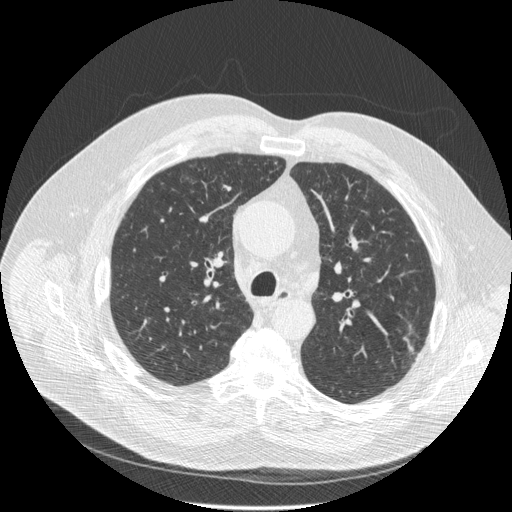
Axial slice 336 of 516 of a chest CT (slice 1 is the lowest), reconstructed with the STANDARD kernel at 120 kVp; 1.25 mm slice thickness and 420 mm image width.
Pulmonary nodule outlined by three of the four readers; box left=401, top=323, right=418, bottom=353 (the union of the readers' outlines on this slice); longest diameter on this slice 10.7–24.9 mm across the three outlines. The readers' ratings, as ranges where they differ, for the whole nodule: texture from 3/5 (part-solid) to 5/5 (solid) across the three readers; margin from 3/5 to 4/5 across the three readers; sphericity 2/5, all three readers agreeing; calcification absent from all three readers; internal structure soft tissue from all three readers; subtlety 5/5 from all three readers; malignancy likelihood 4/5, all three readers agreeing. Scale key (1–5): texture non-solid→solid, margin indistinct→circumscribed, sphericity linear→round, subtlety extremely subtle→obvious, malignancy likelihood highly unlikely→highly suspicious of cancer. Box edges are in pixels from the top-left corner of the image.